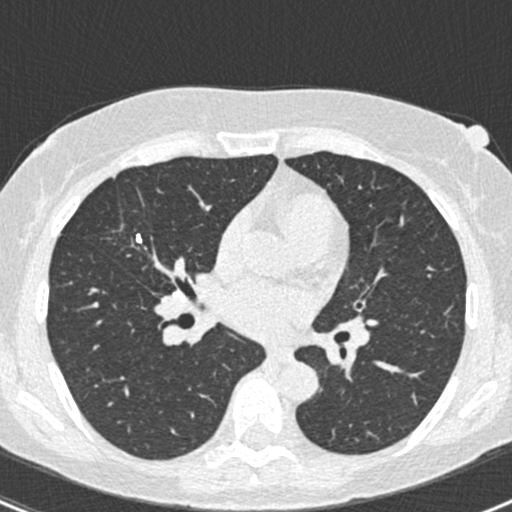
Axial chest CT slice 242 of 429 (counted from the lowest slice); tube voltage 120 kVp, convolution kernel B30f; slices 0.75 mm thick, image width 300 mm.
Pulmonary nodule outlined three times (the source holds two more outlines, not used); box left=136, top=233, right=148, bottom=250 (the union of the readers' outlines on this slice); longest diameter on this slice 6.1–11.4 mm across the three outlines. Ratings across the readers, for the whole nodule: texture 5/5 (solid) from all three readers; margin 5/5 (circumscribed), all three readers agreeing; sphericity from 2/5 to 5/5 (round) across the three readers; calcification solid calcification, all three readers agreeing; internal structure soft tissue, all three readers agreeing; subtlety 4–5/5 (the readers disagree); malignancy likelihood 1/5, all three readers agreeing. Scale key (1–5): texture non-solid→solid, margin indistinct→circumscribed, sphericity linear→round, subtlety extremely subtle→obvious, malignancy likelihood highly unlikely→highly suspicious of cancer. Box edges are in pixels from the top-left corner of the image.